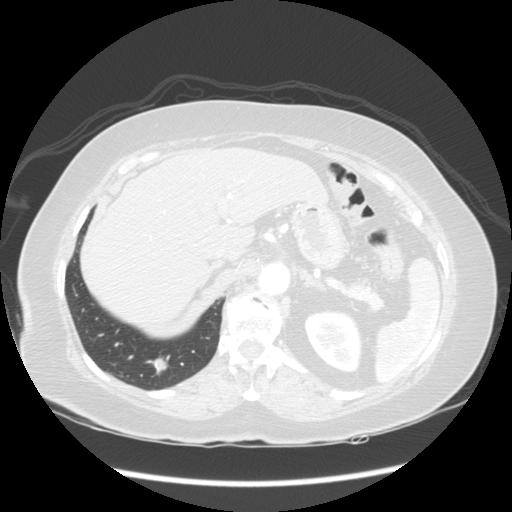
Chest CT, axial plane, 120 kVp, kernel STANDARD. Slice 44/141 from the bottom of the scan; thickness 2.50 mm; image width 360 mm.
Pulmonary nodule outlined by all four readers; box left=152, top=355, right=169, bottom=376 (the union of the readers' outlines on this slice); longest diameter on this slice 12.4 mm on average over the four outlines (10.4–15.2 mm). Ratings, by the readers' most common answer with dissent counted, for the whole nodule: texture 5/5 (solid) from all four readers; margin 4/5 by three of four readers; the rest gave 3/5 (one); sphericity split among the readers: 3/5 (ovoid) (two), 4/5 (two); calcification absent from all four readers; internal structure soft tissue, all four readers agreeing; subtlety 5/5 by three of four readers; the rest gave 4/5 (one); malignancy likelihood split among the readers: 4/5 (two), 5/5 (two). Scale key (1–5): texture non-solid→solid, margin indistinct→circumscribed, sphericity linear→round, subtlety extremely subtle→obvious, malignancy likelihood highly unlikely→highly suspicious of cancer. Box edges are in pixels from the top-left corner of the image.